Chest CT, axial plane, 120 kVp, kernel STANDARD. Slice 34/123 from the bottom of the scan; thickness 2.50 mm; image width 360 mm.
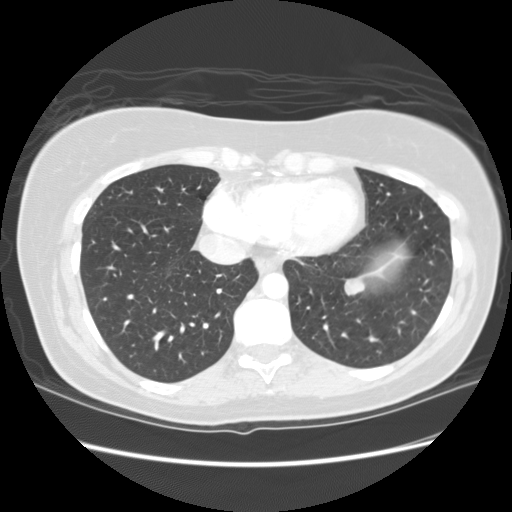
Pulmonary nodule at left=343, top=277, right=365, bottom=298 (box = the union of the readers' outlines on this slice), outlined by all four readers; longest diameter on this slice 15.6 mm on average over the four outlines (14.6–16.6 mm). Ratings, by the readers' most common answer with dissent counted, for the whole nodule: texture 5/5 (solid), all four readers agreeing; margin split among the readers: 4/5 (two), 5/5 (circumscribed) (two); sphericity 5/5 (round) by two of four readers; the rest gave 2/5 (one), 3/5 (ovoid) (one); calcification absent, all four readers agreeing; internal structure soft tissue from all four readers; subtlety 5/5 by two of four readers; the rest gave 2/5 (one), 4/5 (one); malignancy likelihood split among the readers: 2/5 (one), 3/5 (one), 4/5 (one), 5/5 (one). Scale key (1–5): texture non-solid→solid, margin indistinct→circumscribed, sphericity linear→round, subtlety extremely subtle→obvious, malignancy likelihood highly unlikely→highly suspicious of cancer. Box edges are in pixels from the top-left corner of the image.